One axial slice (244 of 506, counting up from the lowest) of a chest CT acquired at 120 kVp with the STANDARD kernel; the image is 340 mm wide and the slice is 1.25 mm thick.
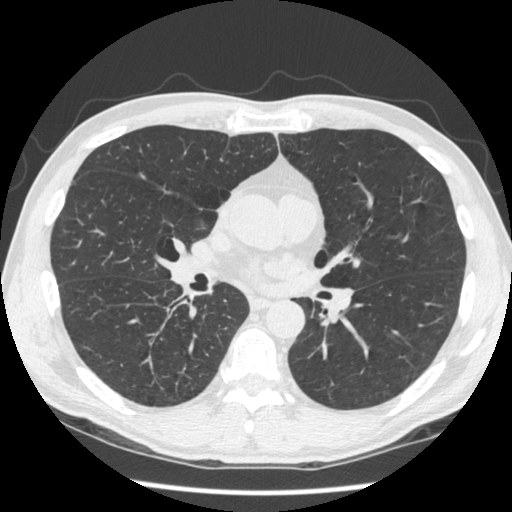
Pulmonary nodule, outlined by two of the four readers, one of them on this slice. Box on this slice left=197, top=222, right=206, bottom=229, the one reader's outline on this slice; longest diameter on this slice 6.3 mm. Ratings across the readers, for the whole nodule: texture 1/5 (non-solid) from both readers; margin from 1/5 (indistinct) to 4/5 across the two readers; sphericity from 3/5 (ovoid) to 4/5 across the two readers; calcification absent from both readers; internal structure soft tissue, both readers agreeing; subtlety rated between 2 and 4 out of 5 by the two readers; malignancy likelihood 3/5, both readers agreeing. Scale key (1–5): texture non-solid→solid, margin indistinct→circumscribed, sphericity linear→round, subtlety extremely subtle→obvious, malignancy likelihood highly unlikely→highly suspicious of cancer. Box edges are in pixels from the top-left corner of the image.